One axial slice (112 of 130, counting up from the lowest) of a chest CT acquired at 120 kVp with the LUNG kernel; the image is 360 mm wide and the slice is 2.50 mm thick.
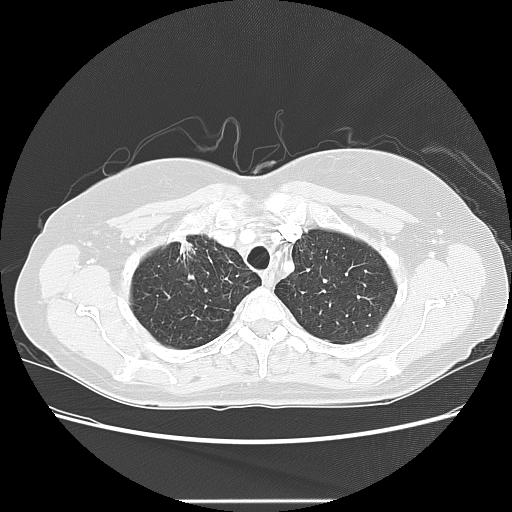
Pulmonary nodule at left=179, top=239, right=193, bottom=256 (box = the union of the readers' outlines on this slice), outlined by three of the four readers; the three outlines give a longest diameter on this slice between 9.9 and 12.0 mm. Ratings across the readers, for the whole nodule: texture from 4/5 to 5/5 (solid) across the three readers; margin from 3/5 to 5/5 (circumscribed) across the three readers; sphericity from 3/5 (ovoid) to 5/5 (round) across the three readers; calcification absent, all three readers agreeing; internal structure soft tissue from all three readers; subtlety 5/5, all three readers agreeing; malignancy likelihood rated between 4 and 5 out of 5 by the three readers. Scale key (1–5): texture non-solid→solid, margin indistinct→circumscribed, sphericity linear→round, subtlety extremely subtle→obvious, malignancy likelihood highly unlikely→highly suspicious of cancer. Box edges are in pixels from the top-left corner of the image.